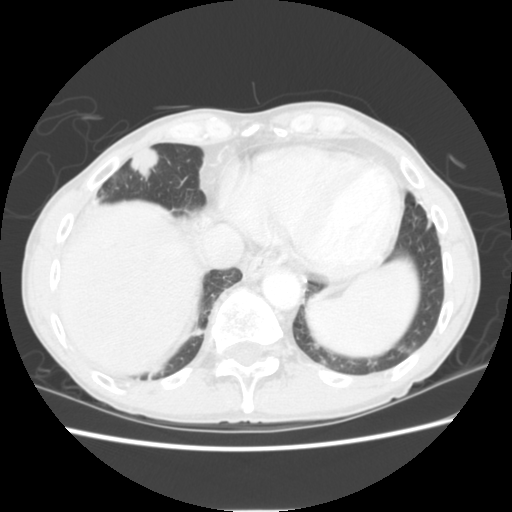
Chest CT, axial plane, 120 kVp, kernel STANDARD. Slice 50/255 from the bottom of the scan; thickness 2.50 mm; image width 340 mm.
Two pulmonary nodules on this slice, listed from the image's left to its right. (1) Pulmonary nodule outlined by all four readers; box left=129, top=148, right=160, bottom=181 (the union of the readers' outlines on this slice); median longest diameter on this slice 21.3 mm (readers' outlines 18.9–23.2 mm). Ratings, median across the readers with their spread, for the whole nodule: texture 5/5 (solid) from all four readers; margin 4.5/5 at the median of four readers, spread 4/5 to 5/5 (circumscribed); median sphericity 4/5 (readers ranged 3/5 (ovoid) to 5/5 (round)); calcification absent, all four readers agreeing; internal structure soft tissue, all four readers agreeing; subtlety 5/5 from all four readers; malignancy likelihood 5/5 at the median of four readers, spread 3–5. (2) Pulmonary nodule, outlined by one of the four readers. Box on this slice left=315, top=343, right=321, bottom=349, that reader's outline on this slice; longest diameter on this slice 4.8 mm. Ratings by that reader, for the whole nodule: texture 5/5 (solid); margin 5/5 (circumscribed); sphericity 4/5; calcification absent; internal structure soft tissue; subtlety 2/5; malignancy likelihood 2/5. Scale key (1–5): texture non-solid→solid, margin indistinct→circumscribed, sphericity linear→round, subtlety extremely subtle→obvious, malignancy likelihood highly unlikely→highly suspicious of cancer. Box edges are in pixels from the top-left corner of the image.